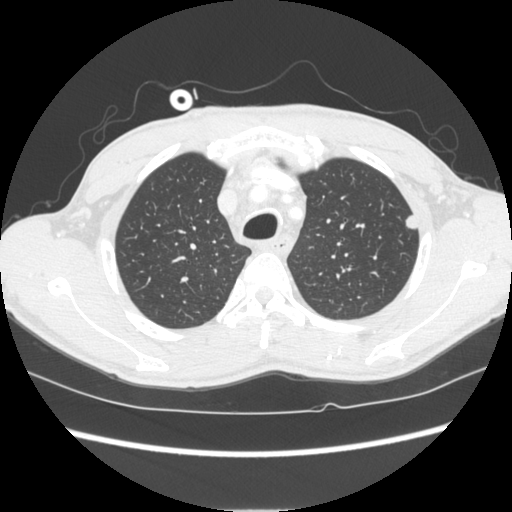
Chest CT, axial plane, 120 kVp, kernel STANDARD. Slice 207/261 from the bottom of the scan; thickness 1.25 mm; image width 350 mm.
Pulmonary nodule outlined by all four readers; box left=405, top=215, right=418, bottom=230 (the union of the readers' outlines on this slice); longest diameter on this slice 10.6 mm on average over the four outlines (10.2–11.3 mm). Ratings, by the readers' most common answer with dissent counted, for the whole nodule: texture 5/5 (solid) from all four readers; margin 5/5 (circumscribed), all four readers agreeing; sphericity 4/5 by two of four readers; the rest gave 3/5 (ovoid) (one), 5/5 (round) (one); calcification absent from all four readers; internal structure soft tissue from all four readers; subtlety 5/5 by two of four readers; the rest gave 3/5 (one), 4/5 (one); malignancy likelihood split among the readers: 2/5 (one), 3/5 (one), 4/5 (one), 5/5 (one). Scale key (1–5): texture non-solid→solid, margin indistinct→circumscribed, sphericity linear→round, subtlety extremely subtle→obvious, malignancy likelihood highly unlikely→highly suspicious of cancer. Box edges are in pixels from the top-left corner of the image.